Chest CT, axial plane, 120 kVp, kernel B31f. Slice 121/137 from the bottom of the scan; thickness 5.00 mm; image width 354 mm.
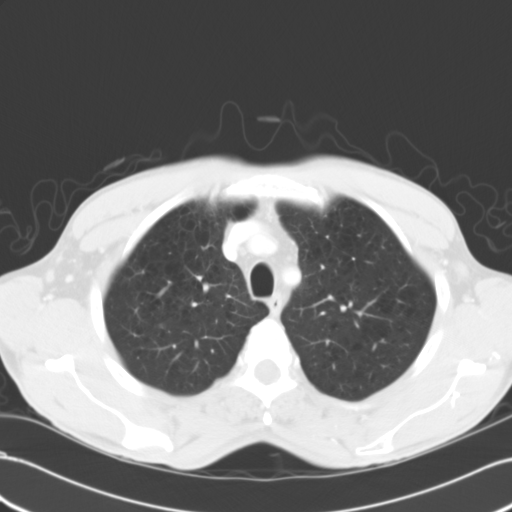
Pulmonary nodule at left=160, top=324, right=165, bottom=328 (box = the one reader's outline on this slice), outlined by three of the four readers, one of them on this slice; longest diameter on this slice 4.0 mm. Median ratings and the readers' spread, for the whole nodule: texture 4/5 at the median of three readers, spread 4/5 to 5/5 (solid); median margin 4/5 (readers ranged 4/5 to 5/5 (circumscribed)); median sphericity 5/5 (round) (readers ranged 3/5 (ovoid) to 5/5 (round)); calcification absent from all three readers; internal structure soft tissue from all three readers; median subtlety 4/5 (readers ranged 3–5); median malignancy likelihood 3/5 (readers ranged 2–3). Scale key (1–5): texture non-solid→solid, margin indistinct→circumscribed, sphericity linear→round, subtlety extremely subtle→obvious, malignancy likelihood highly unlikely→highly suspicious of cancer. Box edges are in pixels from the top-left corner of the image.